Axial chest CT slice 427 of 633 (counted from the lowest slice); tube voltage 120 kVp, convolution kernel B30f; slices 0.60 mm thick, image width 277 mm.
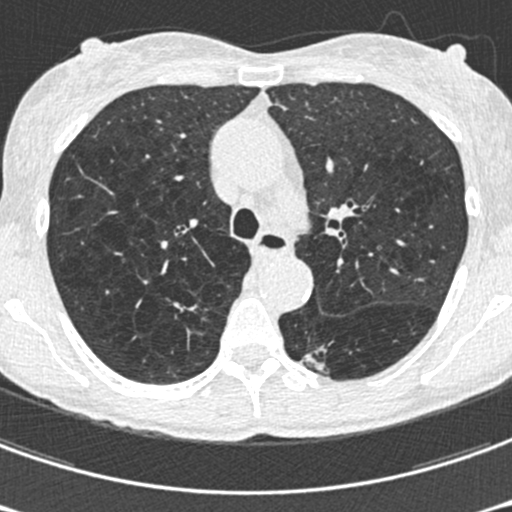
Two pulmonary nodules on this slice, listed from the image's left to its right. (1) Pulmonary nodule outlined by all four readers, one of them on this slice; box left=174, top=302, right=198, bottom=312 (the one reader's outline on this slice); longest diameter on this slice 13.2 mm. The readers' ratings, as ranges where they differ, for the whole nodule: texture 5/5 (solid) from all four readers; margin from 1/5 (indistinct) to 3/5 across the four readers; sphericity from 2/5 to 4/5 across the four readers; calcification absent from all four readers; internal structure soft tissue from all four readers; subtlety 4–5/5 (the readers disagree); malignancy likelihood from 4/5 to 5/5 across the four readers. (2) Pulmonary nodule outlined by one of the four readers; box left=301, top=351, right=329, bottom=374 (that reader's outline on this slice); longest diameter on this slice 17.0 mm. Ratings by that reader, for the whole nodule: texture 5/5 (solid); margin 1/5 (indistinct); sphericity 2/5; calcification absent; internal structure soft tissue; subtlety 4/5; malignancy likelihood 3/5. Scale key (1–5): texture non-solid→solid, margin indistinct→circumscribed, sphericity linear→round, subtlety extremely subtle→obvious, malignancy likelihood highly unlikely→highly suspicious of cancer. Box edges are in pixels from the top-left corner of the image.